Axial chest CT slice 357 of 503 (counted from the lowest slice); tube voltage 120 kVp, convolution kernel STANDARD; slices 1.25 mm thick, image width 380 mm.
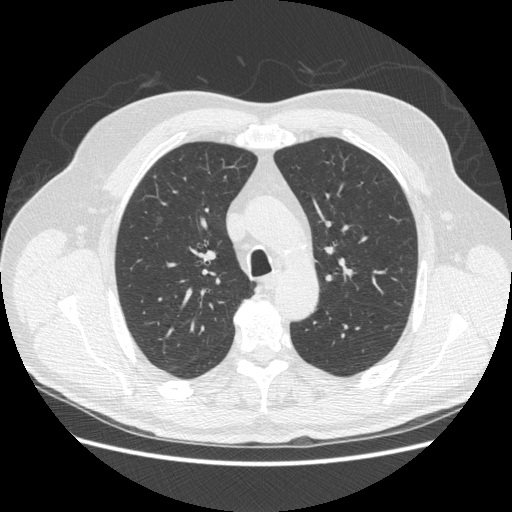
Pulmonary nodule, outlined by all four readers. Box on this slice left=155, top=215, right=163, bottom=225, the union of the readers' outlines on this slice; longest diameter on this slice 7.0 mm on average over the four outlines (6.0–7.9 mm). Ratings, by the readers' most common answer with dissent counted, for the whole nodule: texture 1/5 (non-solid) by three of four readers; the rest gave 3/5 (part-solid) (one); margin split among the readers: 2/5 (one), 3/5 (one), 4/5 (one), 5/5 (circumscribed) (one); sphericity split among the readers: 4/5 (two), 5/5 (round) (two); calcification absent, all four readers agreeing; internal structure soft tissue from all four readers; subtlety 1/5 by two of four readers; the rest gave 2/5 (one), 5/5 (one); malignancy likelihood split among the readers: 2/5 (two), 4/5 (two). Scale key (1–5): texture non-solid→solid, margin indistinct→circumscribed, sphericity linear→round, subtlety extremely subtle→obvious, malignancy likelihood highly unlikely→highly suspicious of cancer. Box edges are in pixels from the top-left corner of the image.